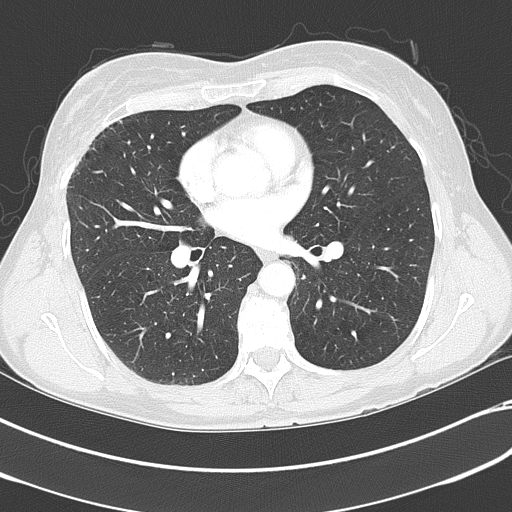
Axial slice 198 of 351 of a chest CT (slice 1 is the lowest), reconstructed with the B70f kernel at 120 kVp; 2.00 mm slice thickness and 329 mm image width.
The readers outlined no nodule of 3 mm or more on this slice.